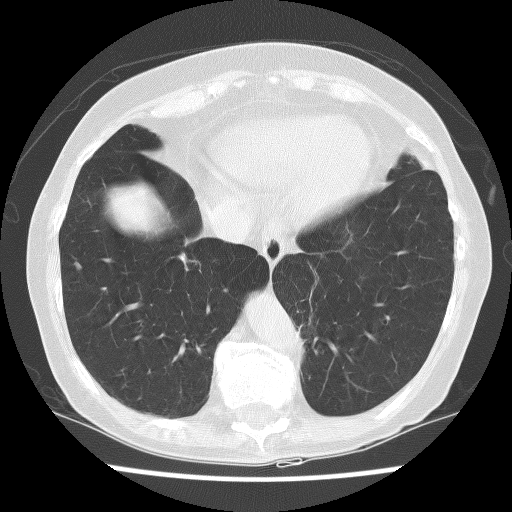
Slice 38/120 of a chest CT, counting up from the lowest; image width 295 mm, slice thickness 2.50 mm. Pulmonary nodule outlined by all four readers; box left=73, top=261, right=83, bottom=272 (the union of the readers' outlines on this slice); the four outlines give a longest diameter on this slice between 4.6 and 6.7 mm. Ratings across the readers, for the whole nodule: texture from 1/5 (non-solid) to 5/5 (solid) across the four readers; margin from 3/5 to 5/5 (circumscribed) across the four readers; sphericity from 2/5 to 4/5 across the four readers; calcification absent from all four readers; internal structure: soft tissue (three), fluid (one); subtlety from 3/5 to 5/5 across the four readers; malignancy likelihood from 1/5 to 3/5 across the four readers. Scale key (1–5): texture non-solid→solid, margin indistinct→circumscribed, sphericity linear→round, subtlety extremely subtle→obvious, malignancy likelihood highly unlikely→highly suspicious of cancer. Box edges are in pixels from the top-left corner of the image.
Tube voltage 140 kVp; convolution kernel BONE.